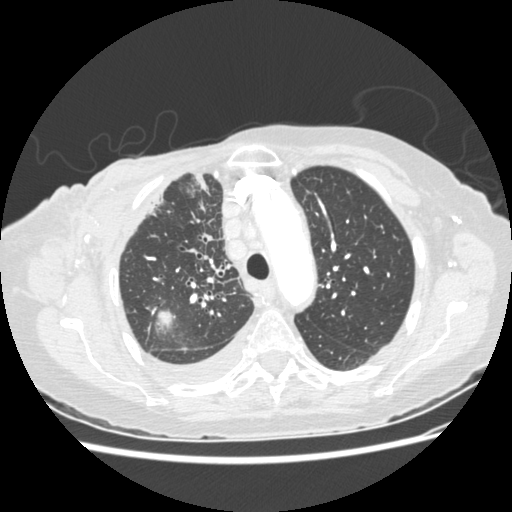
This is axial slice 193 of 238 (slice 1 is the lowest) of a chest CT; the image is 340 mm wide and the slice is 1.25 mm thick. Pulmonary nodule, outlined by two of the four readers. Box on this slice left=157, top=311, right=175, bottom=328, the union of the readers' outlines on this slice; median longest diameter on this slice 12.4 mm (readers' outlines 11.1–13.7 mm). Ratings, median across the readers with their spread, for the whole nodule: texture 5/5 (solid) from both readers; margin 4.5/5 at the median of two readers, spread 4/5 to 5/5 (circumscribed); sphericity 4/5, both readers agreeing; calcification absent from both readers; internal structure soft tissue, both readers agreeing; subtlety 5/5 from both readers; median malignancy likelihood 4/5 (readers ranged 3–5). Scale key (1–5): texture non-solid→solid, margin indistinct→circumscribed, sphericity linear→round, subtlety extremely subtle→obvious, malignancy likelihood highly unlikely→highly suspicious of cancer. Box edges are in pixels from the top-left corner of the image.
Scan settings: 120 kVp, STANDARD reconstruction kernel.